Axial chest CT slice 113 of 192 (counted from the lowest slice); tube voltage 120 kVp, convolution kernel B30f; slices 2.00 mm thick, image width 290 mm.
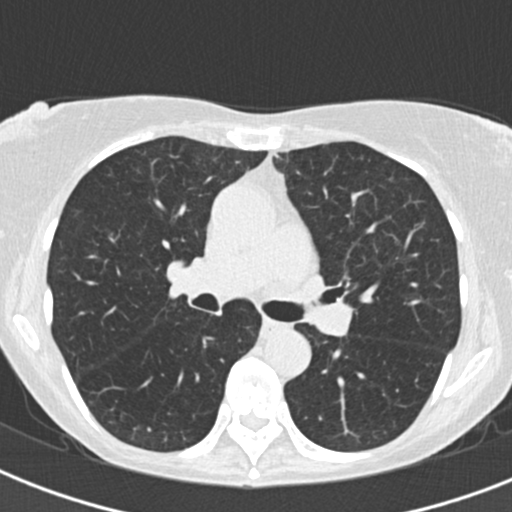
Pulmonary nodule, outlined by three of the four readers, one of them on this slice. Box on this slice left=382, top=394, right=386, bottom=397, the one reader's outline on this slice; longest diameter on this slice 2.8 mm. The readers' prevailing ratings and who disagreed, for the whole nodule: texture 5/5 (solid), all three readers agreeing; margin 5/5 (circumscribed) by two of three readers; the rest gave 4/5 (one); most readers (two of three) put sphericity at 5/5 (round), others 3/5 (ovoid) (one); calcification absent, all three readers agreeing; internal structure soft tissue, all three readers agreeing; subtlety 4/5 by two of three readers; the rest gave 2/5 (one); malignancy likelihood 3/5 from all three readers. Scale key (1–5): texture non-solid→solid, margin indistinct→circumscribed, sphericity linear→round, subtlety extremely subtle→obvious, malignancy likelihood highly unlikely→highly suspicious of cancer. Box edges are in pixels from the top-left corner of the image.